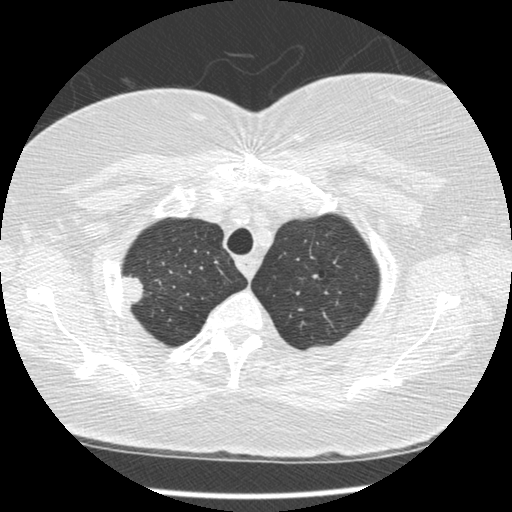
One axial slice (315 of 375, counting up from the lowest) of a chest CT acquired at 120 kVp with the STANDARD kernel; the image is 320 mm wide and the slice is 1.25 mm thick.
Pulmonary nodule, outlined by all four readers. Box on this slice left=122, top=275, right=144, bottom=309, the union of the readers' outlines on this slice; the four outlines give a longest diameter on this slice between 15.7 and 21.8 mm. Ratings across the readers, for the whole nodule: texture from 4/5 to 5/5 (solid) across the four readers; margin from 3/5 to 5/5 (circumscribed) across the four readers; sphericity from 2/5 to 5/5 (round) across the four readers; calcification absent from all four readers; internal structure soft tissue, all four readers agreeing; subtlety 5/5 from all four readers; malignancy likelihood rated between 3 and 5 out of 5 by the four readers. Scale key (1–5): texture non-solid→solid, margin indistinct→circumscribed, sphericity linear→round, subtlety extremely subtle→obvious, malignancy likelihood highly unlikely→highly suspicious of cancer. Box edges are in pixels from the top-left corner of the image.